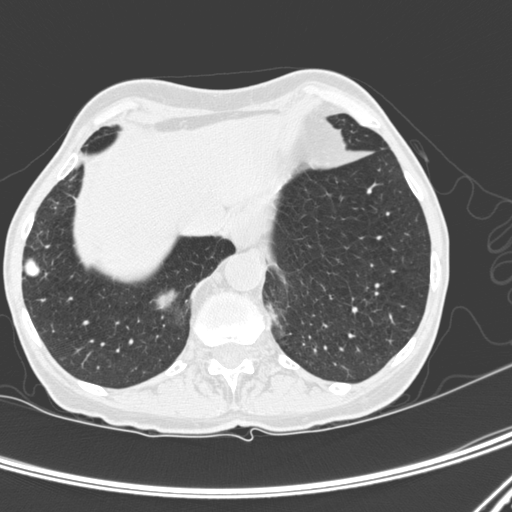
Axial slice 60 of 300 of a chest CT (slice 1 is the lowest), reconstructed with the D kernel at 120 kVp; 1.00 mm slice thickness and 311 mm image width.
Pulmonary nodule, outlined by all four readers. Box on this slice left=23, top=256, right=41, bottom=278, the union of the readers' outlines on this slice; longest diameter on this slice 10.3–13.9 mm across the four outlines. Ratings across the readers, for the whole nodule: texture 5/5 (solid) from all four readers; margin 5/5 (circumscribed), all four readers agreeing; sphericity from 4/5 to 5/5 (round) across the four readers; calcification: solid calcification (three), absent (one); internal structure soft tissue from all four readers; subtlety 5/5, all four readers agreeing; malignancy likelihood rated between 1 and 4 out of 5 by the four readers. Scale key (1–5): texture non-solid→solid, margin indistinct→circumscribed, sphericity linear→round, subtlety extremely subtle→obvious, malignancy likelihood highly unlikely→highly suspicious of cancer. Box edges are in pixels from the top-left corner of the image.